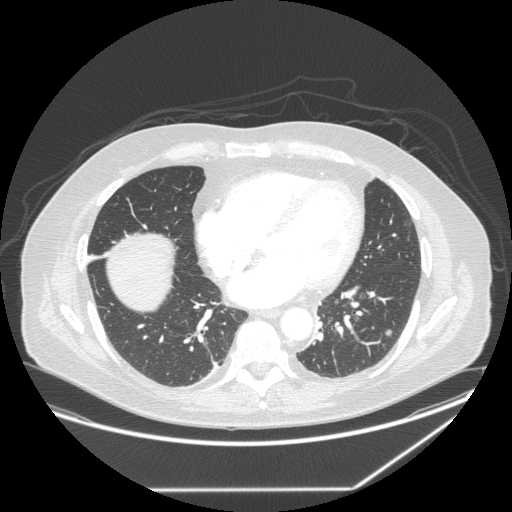
This is axial slice 111 of 258 (slice 1 is the lowest) of a chest CT; the image is 440 mm wide and the slice is 1.25 mm thick. Pulmonary nodule outlined by all four readers; box left=384, top=329, right=393, bottom=337 (the union of the readers' outlines on this slice); the four outlines give a longest diameter on this slice between 4.9 and 8.6 mm. The readers' ratings, as ranges where they differ, for the whole nodule: texture 5/5 (solid) from all four readers; margin from 4/5 to 5/5 (circumscribed) across the four readers; sphericity from 3/5 (ovoid) to 5/5 (round) across the four readers; calcification absent, all four readers agreeing; internal structure soft tissue, all four readers agreeing; subtlety from 3/5 to 5/5 across the four readers; malignancy likelihood from 2/5 to 5/5 across the four readers. Scale key (1–5): texture non-solid→solid, margin indistinct→circumscribed, sphericity linear→round, subtlety extremely subtle→obvious, malignancy likelihood highly unlikely→highly suspicious of cancer. Box edges are in pixels from the top-left corner of the image.
Tube voltage 120 kVp; convolution kernel STANDARD.